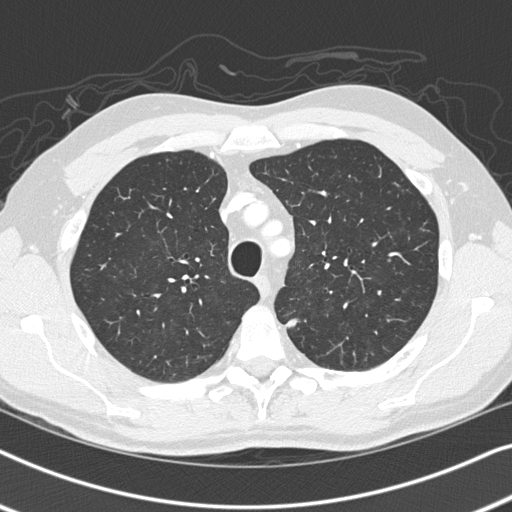
Axial slice 250 of 326 of a chest CT (slice 1 is the lowest), reconstructed with the B45f kernel at 120 kVp; 1.00 mm slice thickness and 330 mm image width.
Pulmonary nodule outlined by three of the four readers; box left=286, top=318, right=301, bottom=329 (the union of the readers' outlines on this slice); the three outlines give a longest diameter on this slice between 5.9 and 11.1 mm. Ratings across the readers, for the whole nodule: texture from 4/5 to 5/5 (solid) across the three readers; margin from 3/5 to 5/5 (circumscribed) across the three readers; sphericity from 2/5 to 5/5 (round) across the three readers; calcification absent from all three readers; internal structure soft tissue, all three readers agreeing; subtlety from 3/5 to 5/5 across the three readers; malignancy likelihood from 2/5 to 3/5 across the three readers. Scale key (1–5): texture non-solid→solid, margin indistinct→circumscribed, sphericity linear→round, subtlety extremely subtle→obvious, malignancy likelihood highly unlikely→highly suspicious of cancer. Box edges are in pixels from the top-left corner of the image.